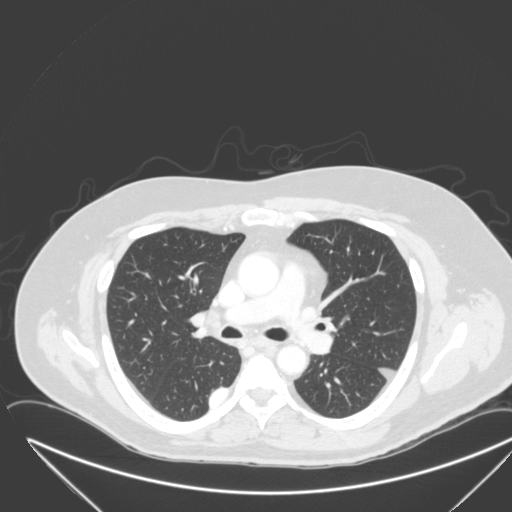
One axial slice (194 of 315, counting up from the lowest) of a chest CT acquired at 120 kVp with the B kernel; the image is 425 mm wide and the slice is 2.00 mm thick.
Pulmonary nodule, outlined by one of the four readers. Box on this slice left=210, top=388, right=228, bottom=407, that reader's outline on this slice; longest diameter on this slice 21.2 mm. That reader's ratings, for the whole nodule: texture 5/5 (solid); margin 4/5; sphericity 2/5; calcification absent; internal structure soft tissue; subtlety 5/5; malignancy likelihood 4/5. Scale key (1–5): texture non-solid→solid, margin indistinct→circumscribed, sphericity linear→round, subtlety extremely subtle→obvious, malignancy likelihood highly unlikely→highly suspicious of cancer. Box edges are in pixels from the top-left corner of the image.